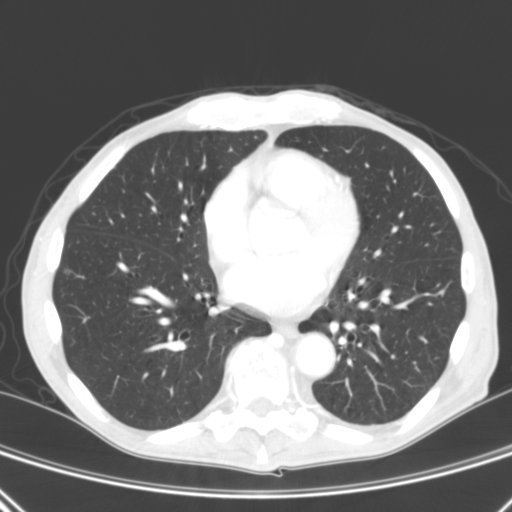
Axial chest CT slice 117 of 290 (counted from the lowest slice); tube voltage 120 kVp, convolution kernel B; slices 2.00 mm thick, image width 327 mm.
Pulmonary nodule at left=63, top=268, right=70, bottom=275 (box = the union of the readers' outlines on this slice), outlined by two of the four readers; median longest diameter on this slice 5.2 mm (readers' outlines 4.5–5.9 mm). Median ratings and the readers' spread, for the whole nodule: texture 4/5 at the median of two readers, spread 3/5 (part-solid) to 5/5 (solid); margin 3/5 at the median of two readers, spread 2/5 to 4/5; sphericity 4/5 from both readers; calcification absent, both readers agreeing; internal structure soft tissue from both readers; subtlety 4.5/5 at the median of two readers, spread 4–5; malignancy likelihood 3/5, both readers agreeing. Scale key (1–5): texture non-solid→solid, margin indistinct→circumscribed, sphericity linear→round, subtlety extremely subtle→obvious, malignancy likelihood highly unlikely→highly suspicious of cancer. Box edges are in pixels from the top-left corner of the image.